Axial slice 217 of 250 of a chest CT (slice 1 is the lowest), reconstructed with the BONE kernel at 120 kVp; 1.25 mm slice thickness and 369 mm image width.
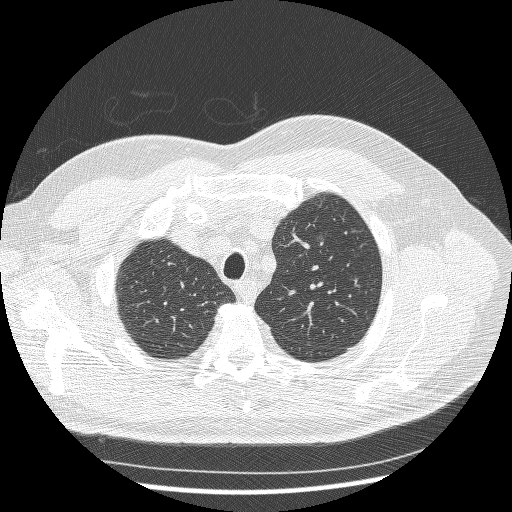
Pulmonary nodule, outlined by three of the four readers, two of them on this slice. Box on this slice left=316, top=233, right=326, bottom=242, the union of the readers' outlines on this slice; median longest diameter on this slice 8.2 mm (readers' outlines 8.2 mm). Ratings, median across the readers with their spread, for the whole nodule: texture 1/5 (non-solid) from all three readers; margin 1/5 (indistinct) at the median of three readers, spread 1/5 (indistinct) to 2/5; sphericity 3/5 (ovoid) at the median of three readers, spread 2/5 to 5/5 (round); calcification absent from all three readers; internal structure soft tissue from all three readers; median subtlety 1/5 (readers ranged 1–2); malignancy likelihood 3/5 at the median of three readers, spread 3–4. Scale key (1–5): texture non-solid→solid, margin indistinct→circumscribed, sphericity linear→round, subtlety extremely subtle→obvious, malignancy likelihood highly unlikely→highly suspicious of cancer. Box edges are in pixels from the top-left corner of the image.